Axial chest CT slice 38 of 116 (counted from the lowest slice); tube voltage 130 kVp, convolution kernel B31s; slices 3.00 mm thick, image width 342 mm.
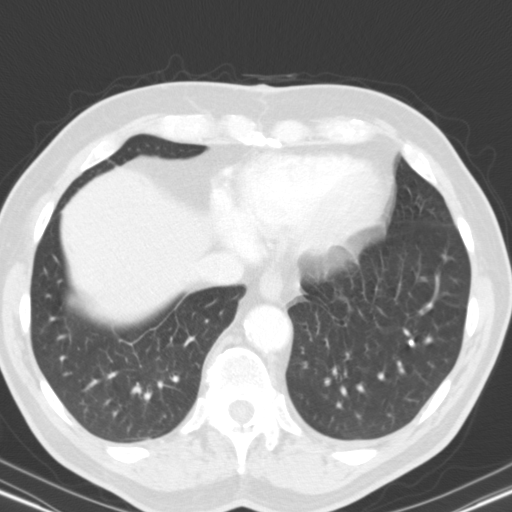
Pulmonary nodule, outlined by two of the four readers. Box on this slice left=408, top=339, right=414, bottom=346, the union of the readers' outlines on this slice; longest diameter on this slice 5.4 mm on average over the two outlines (5.4 mm). The readers' prevailing ratings and who disagreed, for the whole nodule: texture 5/5 (solid), both readers agreeing; margin split among the readers: 4/5 (one), 5/5 (circumscribed) (one); sphericity split among the readers: 4/5 (one), 5/5 (round) (one); calcification solid calcification, both readers agreeing; internal structure soft tissue, both readers agreeing; subtlety split among the readers: 3/5 (one), 5/5 (one); malignancy likelihood 1/5 from both readers. Scale key (1–5): texture non-solid→solid, margin indistinct→circumscribed, sphericity linear→round, subtlety extremely subtle→obvious, malignancy likelihood highly unlikely→highly suspicious of cancer. Box edges are in pixels from the top-left corner of the image.